Axial chest CT slice 163 of 257 (counted from the lowest slice); tube voltage 120 kVp, convolution kernel STANDARD; slices 1.25 mm thick, image width 403 mm.
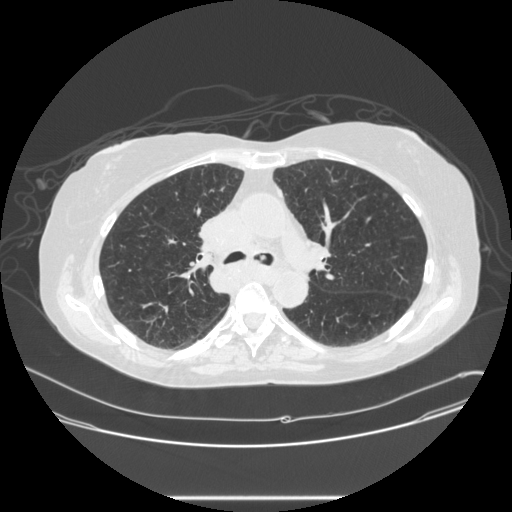
Pulmonary nodule, outlined by one of the four readers. Box on this slice left=382, top=192, right=388, bottom=200, that reader's outline on this slice; longest diameter on this slice 7.4 mm. Ratings by that reader, for the whole nodule: texture 1/5 (non-solid); margin 1/5 (indistinct); sphericity 4/5; calcification absent; internal structure soft tissue; subtlety 1/5; malignancy likelihood 3/5. Scale key (1–5): texture non-solid→solid, margin indistinct→circumscribed, sphericity linear→round, subtlety extremely subtle→obvious, malignancy likelihood highly unlikely→highly suspicious of cancer. Box edges are in pixels from the top-left corner of the image.